Axial slice 212 of 326 of a chest CT (slice 1 is the lowest), reconstructed with the B45f kernel at 120 kVp; 1.00 mm slice thickness and 330 mm image width.
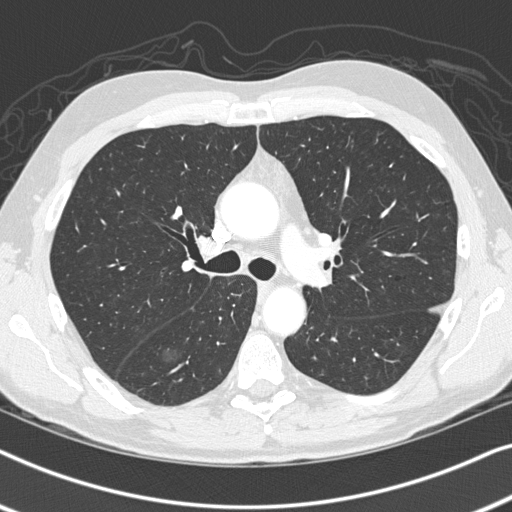
Pulmonary nodule outlined by all four readers; box left=161, top=346, right=187, bottom=364 (the union of the readers' outlines on this slice); median longest diameter on this slice 12.1 mm (readers' outlines 10.4–17.5 mm). Ratings, median across the readers with their spread, for the whole nodule: texture 1/5 (non-solid), all four readers agreeing; margin 2/5 at the median of four readers, spread 1/5 (indistinct) to 4/5; sphericity 4/5 at the median of four readers, spread 3/5 (ovoid) to 5/5 (round); calcification absent from all four readers; internal structure soft tissue from all four readers; subtlety 1/5 at the median of four readers, spread 1–4; median malignancy likelihood 3/5 (readers ranged 2–4). Scale key (1–5): texture non-solid→solid, margin indistinct→circumscribed, sphericity linear→round, subtlety extremely subtle→obvious, malignancy likelihood highly unlikely→highly suspicious of cancer. Box edges are in pixels from the top-left corner of the image.